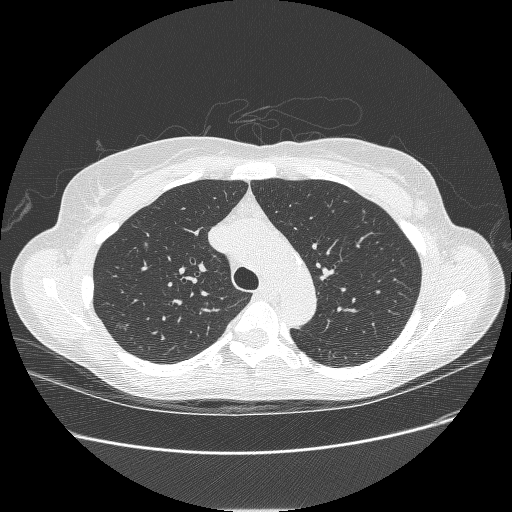
One axial slice (184 of 238, counting up from the lowest) of a chest CT acquired at 120 kVp with the BONE kernel; the image is 360 mm wide and the slice is 1.25 mm thick.
Two pulmonary nodules on this slice, listed from the image's left to its right. (1) Pulmonary nodule, outlined by two of the four readers. Box on this slice left=118, top=322, right=126, bottom=330, the union of the readers' outlines on this slice; longest diameter on this slice 4.5–6.6 mm across the two outlines. The readers' ratings, as ranges where they differ, for the whole nodule: texture 1/5 (non-solid) from both readers; margin 1/5 (indistinct) from both readers; sphericity from 3/5 (ovoid) to 4/5 across the two readers; calcification absent from both readers; internal structure soft tissue, both readers agreeing; subtlety from 1/5 to 4/5 across the two readers; malignancy likelihood from 3/5 to 4/5 across the two readers. (2) Pulmonary nodule, outlined by one of the four readers. Box on this slice left=143, top=242, right=148, bottom=248, that reader's outline on this slice; longest diameter on this slice 5.1 mm. That reader's ratings, for the whole nodule: texture 3/5 (part-solid); margin 1/5 (indistinct); sphericity 4/5; calcification absent; internal structure soft tissue; subtlety 1/5; malignancy likelihood 4/5. Scale key (1–5): texture non-solid→solid, margin indistinct→circumscribed, sphericity linear→round, subtlety extremely subtle→obvious, malignancy likelihood highly unlikely→highly suspicious of cancer. Box edges are in pixels from the top-left corner of the image.